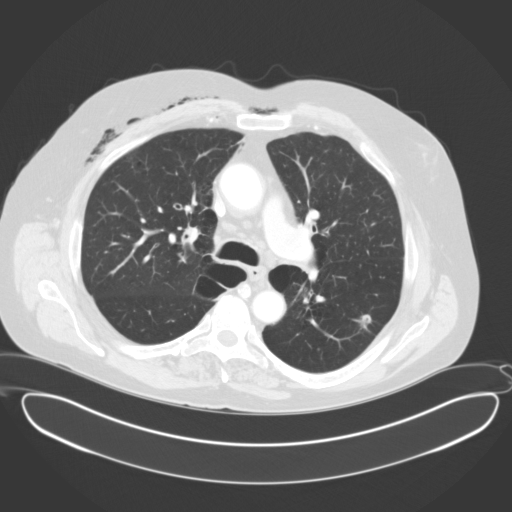
Axial slice 113 of 153 of a chest CT (slice 1 is the lowest), reconstructed with the B31f kernel at 120 kVp; 3.00 mm slice thickness and 428 mm image width.
Pulmonary nodule at left=361, top=314, right=371, bottom=324 (box = that reader's outline on this slice), outlined by one of the four readers; longest diameter on this slice 9.7 mm. Ratings by that reader, for the whole nodule: texture 3/5 (part-solid); margin 3/5; sphericity 2/5; calcification absent; internal structure air; subtlety 4/5; malignancy likelihood 3/5. Scale key (1–5): texture non-solid→solid, margin indistinct→circumscribed, sphericity linear→round, subtlety extremely subtle→obvious, malignancy likelihood highly unlikely→highly suspicious of cancer. Box edges are in pixels from the top-left corner of the image.